One axial slice (97 of 258, counting up from the lowest) of a chest CT acquired at 120 kVp with the BONE kernel; the image is 392 mm wide and the slice is 1.25 mm thick.
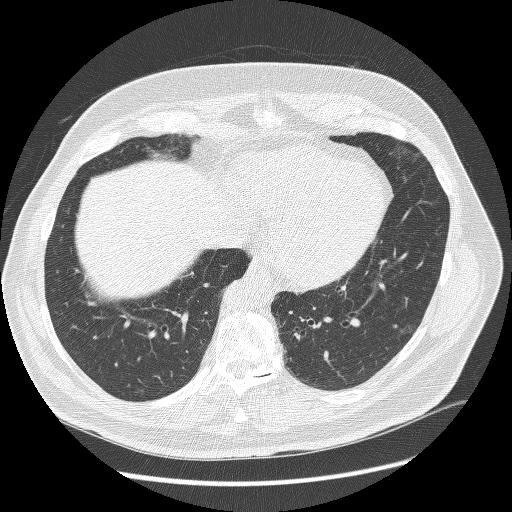
Pulmonary nodule outlined by all four readers; box left=392, top=324, right=398, bottom=328 (the union of the readers' outlines on this slice); median longest diameter on this slice 3.5 mm (readers' outlines 1.7–5.1 mm). Ratings, median across the readers with their spread, for the whole nodule: median texture 4.5/5 (readers ranged 4/5 to 5/5 (solid)); median margin 4/5 (readers ranged 4/5 to 5/5 (circumscribed)); median sphericity 4.5/5 (readers ranged 3/5 (ovoid) to 5/5 (round)); calcification absent, all four readers agreeing; internal structure soft tissue from all four readers; subtlety 3.5/5 at the median of four readers, spread 2–5; malignancy likelihood 3/5 at the median of four readers, spread 2–3. Scale key (1–5): texture non-solid→solid, margin indistinct→circumscribed, sphericity linear→round, subtlety extremely subtle→obvious, malignancy likelihood highly unlikely→highly suspicious of cancer. Box edges are in pixels from the top-left corner of the image.